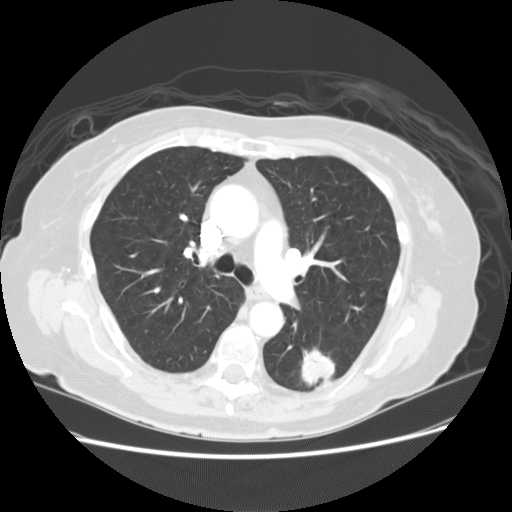
Slice 91/133 of a chest CT, counting up from the lowest; image width 360 mm, slice thickness 2.50 mm. Pulmonary nodule outlined by all four readers; box left=300, top=347, right=337, bottom=389 (the union of the readers' outlines on this slice); longest diameter on this slice 28.5 mm on average over the four outlines (27.5–29.9 mm). Ratings, by the readers' most common answer with dissent counted, for the whole nodule: most readers (three of four) put texture at 5/5 (solid), others 4/5 (one); margin 4/5 by two of four readers; the rest gave 2/5 (one), 3/5 (one); sphericity 3/5 (ovoid) by two of four readers; the rest gave 4/5 (one), 5/5 (round) (one); calcification absent from all four readers; internal structure soft tissue, all four readers agreeing; subtlety 5/5, all four readers agreeing; malignancy likelihood 5/5 by three of four readers; the rest gave 4/5 (one). Scale key (1–5): texture non-solid→solid, margin indistinct→circumscribed, sphericity linear→round, subtlety extremely subtle→obvious, malignancy likelihood highly unlikely→highly suspicious of cancer. Box edges are in pixels from the top-left corner of the image.
Acquired at 120 kVp and reconstructed with the STANDARD kernel.